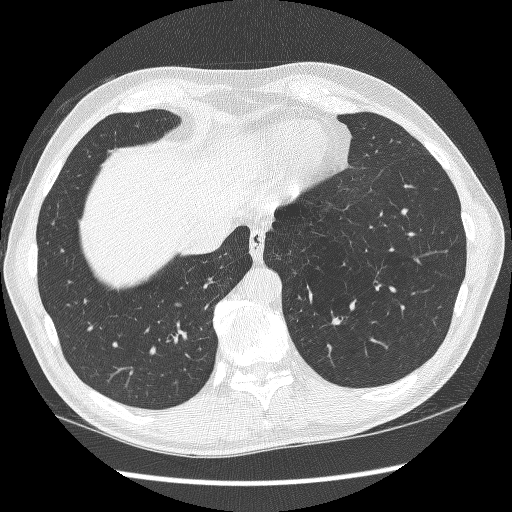
One axial slice (77 of 261, counting up from the lowest) of a chest CT acquired at 120 kVp with the BONE kernel; the image is 353 mm wide and the slice is 1.25 mm thick.
Pulmonary nodule at left=174, top=302, right=182, bottom=307 (box = the union of the readers' outlines on this slice), outlined by all four readers; median longest diameter on this slice 4.5 mm (readers' outlines 2.2–6.5 mm). Ratings, median across the readers with their spread, for the whole nodule: median texture 5/5 (solid) (readers ranged 4/5 to 5/5 (solid)); margin 4/5 at the median of four readers, spread 4/5 to 5/5 (circumscribed); median sphericity 3/5 (ovoid) (readers ranged 2/5 to 3/5 (ovoid)); calcification absent from all four readers; internal structure soft tissue from all four readers; subtlety 3.5/5 at the median of four readers, spread 3–5; median malignancy likelihood 3/5 (readers ranged 3–4). Scale key (1–5): texture non-solid→solid, margin indistinct→circumscribed, sphericity linear→round, subtlety extremely subtle→obvious, malignancy likelihood highly unlikely→highly suspicious of cancer. Box edges are in pixels from the top-left corner of the image.